Axial chest CT slice 66 of 144 (counted from the lowest slice); tube voltage 120 kVp, convolution kernel STANDARD; slices 2.50 mm thick, image width 380 mm.
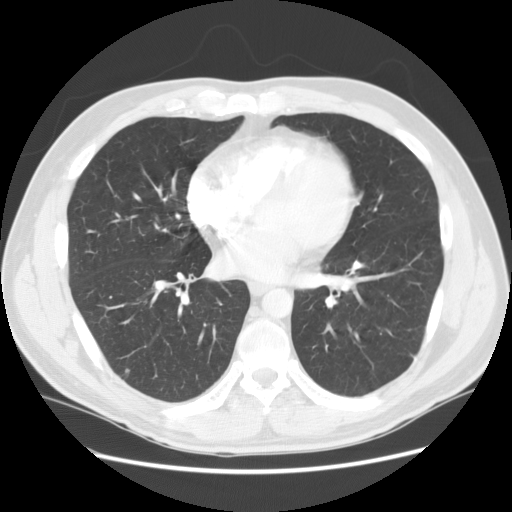
Pulmonary nodule, outlined by one of the four readers. Box on this slice left=125, top=368, right=130, bottom=372, that reader's outline on this slice; longest diameter on this slice 4.3 mm. Ratings by that reader, for the whole nodule: texture 5/5 (solid); margin 4/5; sphericity 5/5 (round); calcification absent; internal structure soft tissue; subtlety 2/5; malignancy likelihood 2/5. Scale key (1–5): texture non-solid→solid, margin indistinct→circumscribed, sphericity linear→round, subtlety extremely subtle→obvious, malignancy likelihood highly unlikely→highly suspicious of cancer. Box edges are in pixels from the top-left corner of the image.